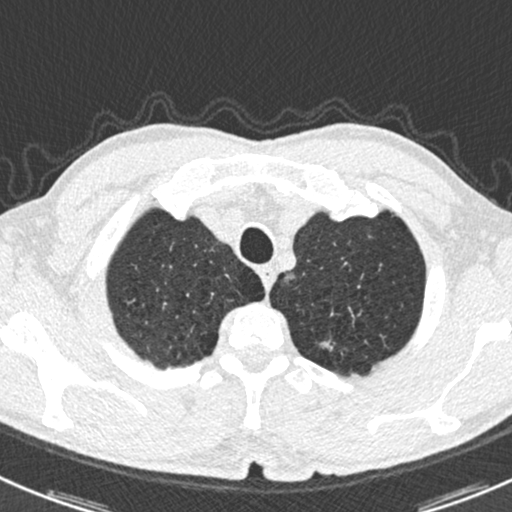
Slice 488/538 of a chest CT, counting up from the lowest; image width 310 mm, slice thickness 0.75 mm. Pulmonary nodule at left=318, top=338, right=335, bottom=353 (box = that reader's outline on this slice), outlined by one of the four readers; longest diameter on this slice 10.8 mm. Ratings by that reader, for the whole nodule: texture 2/5; margin 1/5 (indistinct); sphericity 2/5; calcification absent; internal structure soft tissue; subtlety 2/5; malignancy likelihood 4/5. Scale key (1–5): texture non-solid→solid, margin indistinct→circumscribed, sphericity linear→round, subtlety extremely subtle→obvious, malignancy likelihood highly unlikely→highly suspicious of cancer. Box edges are in pixels from the top-left corner of the image.
Scan settings: 120 kVp, B30f reconstruction kernel.